Chest CT, axial plane, 120 kVp, kernel BONE. Slice 248/278 from the bottom of the scan; thickness 1.25 mm; image width 364 mm.
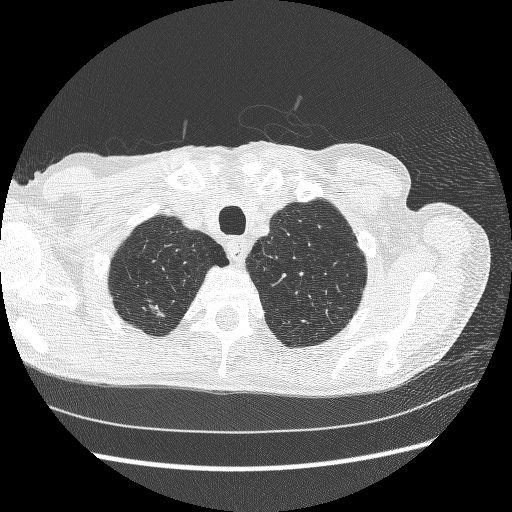
Pulmonary nodule, outlined by three of the four readers, two of them on this slice. Box on this slice left=149, top=305, right=165, bottom=317, the union of the readers' outlines on this slice; the two outlines give a longest diameter on this slice between 11.1 and 14.2 mm. The readers' ratings, as ranges where they differ, for the whole nodule: texture from 4/5 to 5/5 (solid) across the three readers; margin from 1/5 (indistinct) to 4/5 across the three readers; sphericity from 1/5 (linear) to 4/5 across the three readers; calcification absent, all three readers agreeing; internal structure soft tissue, all three readers agreeing; subtlety from 4/5 to 5/5 across the three readers; malignancy likelihood rated between 3 and 4 out of 5 by the three readers. Scale key (1–5): texture non-solid→solid, margin indistinct→circumscribed, sphericity linear→round, subtlety extremely subtle→obvious, malignancy likelihood highly unlikely→highly suspicious of cancer. Box edges are in pixels from the top-left corner of the image.